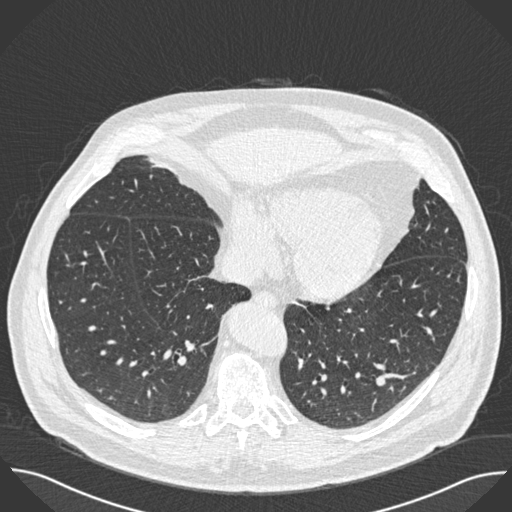
Chest CT, axial plane, 120 kVp, kernel B30f. Slice 193/493 from the bottom of the scan; thickness 0.75 mm; image width 390 mm.
Pulmonary nodule at left=108, top=396, right=113, bottom=400 (box = the one reader's outline on this slice), outlined by three of the four readers, one of them on this slice; longest diameter on this slice 4.1 mm. The readers' prevailing ratings and who disagreed, for the whole nodule: texture 5/5 (solid) from all three readers; margin 5/5 (circumscribed) from all three readers; sphericity 4/5 by two of three readers; the rest gave 5/5 (round) (one); calcification solid calcification, all three readers agreeing; internal structure soft tissue from all three readers; most readers (two of three) put subtlety at 5/5, others 4/5 (one); malignancy likelihood 1/5, all three readers agreeing. Scale key (1–5): texture non-solid→solid, margin indistinct→circumscribed, sphericity linear→round, subtlety extremely subtle→obvious, malignancy likelihood highly unlikely→highly suspicious of cancer. Box edges are in pixels from the top-left corner of the image.